Chest CT, axial plane, 120 kVp, kernel B30f. Slice 217/425 from the bottom of the scan; thickness 0.75 mm; image width 276 mm.
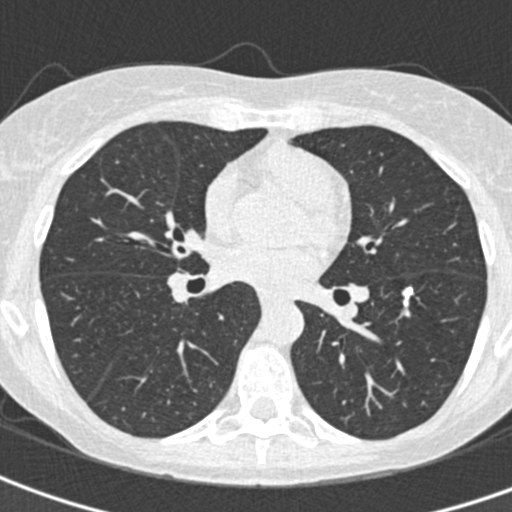
Pulmonary nodule, outlined by all four readers. Box on this slice left=401, top=286, right=414, bottom=308, the union of the readers' outlines on this slice; median longest diameter on this slice 9.1 mm (readers' outlines 6.0–12.3 mm). Median ratings and the readers' spread, for the whole nodule: texture 5/5 (solid) from all four readers; margin 5/5 (circumscribed) from all four readers; sphericity 4/5 at the median of four readers, spread 2/5 to 5/5 (round); calcification solid calcification, all four readers agreeing; internal structure soft tissue from all four readers; subtlety 5/5, all four readers agreeing; malignancy likelihood 1/5 from all four readers. Scale key (1–5): texture non-solid→solid, margin indistinct→circumscribed, sphericity linear→round, subtlety extremely subtle→obvious, malignancy likelihood highly unlikely→highly suspicious of cancer. Box edges are in pixels from the top-left corner of the image.